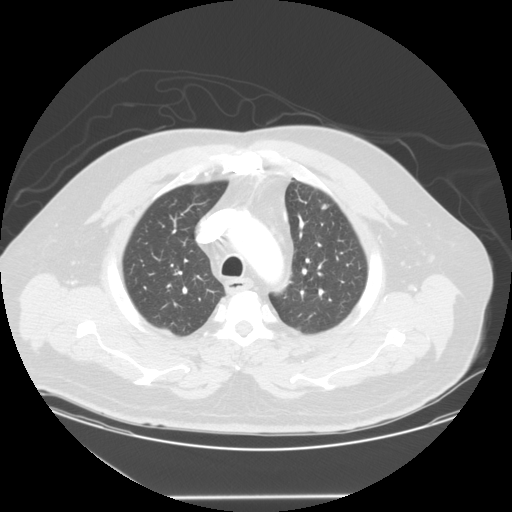
Axial chest CT slice 106 of 127 (counted from the lowest slice); tube voltage 120 kVp, convolution kernel STANDARD; slices 2.50 mm thick, image width 440 mm.
Pulmonary nodule outlined by three of the four readers; box left=321, top=204, right=329, bottom=210 (the union of the readers' outlines on this slice); longest diameter on this slice 6.4 mm on average over the three outlines (5.0–7.3 mm). The readers' prevailing ratings and who disagreed, for the whole nodule: most readers (two of three) put texture at 5/5 (solid), others 4/5 (one); margin split among the readers: 2/5 (one), 3/5 (one), 4/5 (one); sphericity 3/5 (ovoid) by two of three readers; the rest gave 2/5 (one); calcification absent from all three readers; internal structure soft tissue from all three readers; subtlety split among the readers: 2/5 (one), 3/5 (one), 4/5 (one); malignancy likelihood 2/5 by two of three readers; the rest gave 3/5 (one). Scale key (1–5): texture non-solid→solid, margin indistinct→circumscribed, sphericity linear→round, subtlety extremely subtle→obvious, malignancy likelihood highly unlikely→highly suspicious of cancer. Box edges are in pixels from the top-left corner of the image.